Axial slice 159 of 295 of a chest CT (slice 1 is the lowest), reconstructed with the STANDARD kernel at 120 kVp; 2.50 mm slice thickness and 360 mm image width.
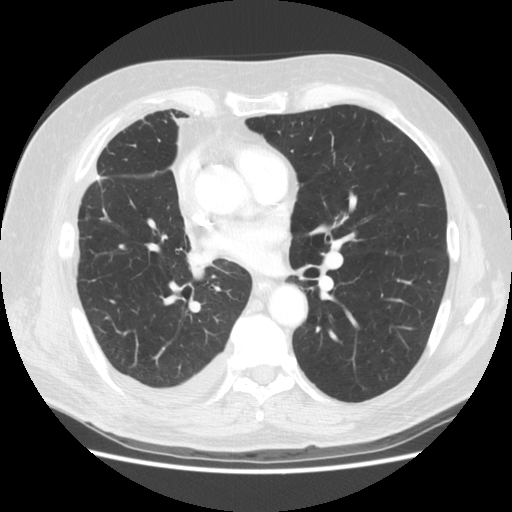
Pulmonary nodule at left=84, top=217, right=90, bottom=221 (box = the one reader's outline on this slice), outlined by all four readers, one of them on this slice; longest diameter on this slice 4.5 mm. Ratings, median across the readers with their spread, for the whole nodule: texture 5/5 (solid) from all four readers; margin 5/5 (circumscribed) at the median of four readers, spread 4/5 to 5/5 (circumscribed); sphericity 4/5 at the median of four readers, spread 3/5 (ovoid) to 5/5 (round); calcification: solid calcification (three), absent (one); internal structure soft tissue, all four readers agreeing; subtlety 5/5, all four readers agreeing; malignancy likelihood 1/5, all four readers agreeing. Scale key (1–5): texture non-solid→solid, margin indistinct→circumscribed, sphericity linear→round, subtlety extremely subtle→obvious, malignancy likelihood highly unlikely→highly suspicious of cancer. Box edges are in pixels from the top-left corner of the image.